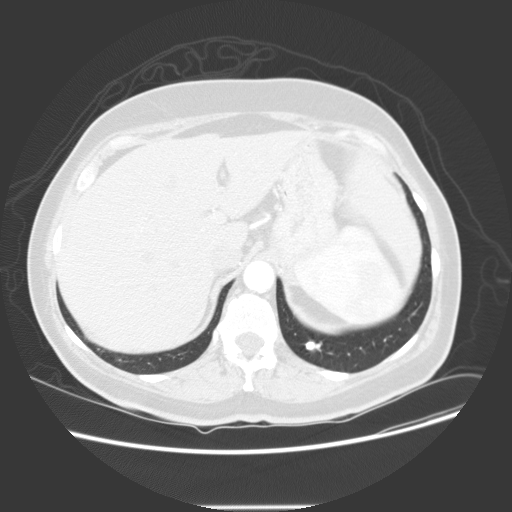
One axial slice (26 of 133, counting up from the lowest) of a chest CT acquired at 120 kVp with the STANDARD kernel; the image is 380 mm wide and the slice is 2.50 mm thick.
Pulmonary nodule outlined by all four readers; box left=305, top=340, right=316, bottom=351 (the union of the readers' outlines on this slice); longest diameter on this slice 7.0–9.1 mm across the four outlines. Ratings across the readers, for the whole nodule: texture 5/5 (solid) from all four readers; margin from 4/5 to 5/5 (circumscribed) across the four readers; sphericity from 2/5 to 5/5 (round) across the four readers; calcification split among the readers: absent (two), solid calcification (two); internal structure soft tissue, all four readers agreeing; subtlety 4–5/5 (the readers disagree); malignancy likelihood 1–3/5 (the readers disagree). Scale key (1–5): texture non-solid→solid, margin indistinct→circumscribed, sphericity linear→round, subtlety extremely subtle→obvious, malignancy likelihood highly unlikely→highly suspicious of cancer. Box edges are in pixels from the top-left corner of the image.